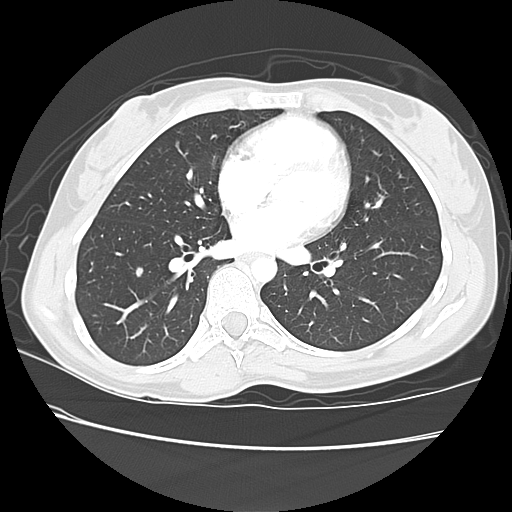
Axial chest CT slice 70 of 140 (counted from the lowest slice); 2.50 mm thick, image width 320 mm. Pulmonary nodule outlined by all four readers; box left=135, top=266, right=144, bottom=278 (the union of the readers' outlines on this slice); longest diameter on this slice 6.8–7.8 mm across the four outlines. The readers' ratings, as ranges where they differ, for the whole nodule: texture 5/5 (solid) from all four readers; margin from 4/5 to 5/5 (circumscribed) across the four readers; sphericity from 3/5 (ovoid) to 5/5 (round) across the four readers; calcification split among the readers: solid calcification (two), absent (two); internal structure soft tissue from all four readers; subtlety 3–5/5 (the readers disagree); malignancy likelihood rated between 1 and 3 out of 5 by the four readers. Scale key (1–5): texture non-solid→solid, margin indistinct→circumscribed, sphericity linear→round, subtlety extremely subtle→obvious, malignancy likelihood highly unlikely→highly suspicious of cancer. Box edges are in pixels from the top-left corner of the image.
Tube voltage 120 kVp; convolution kernel LUNG.